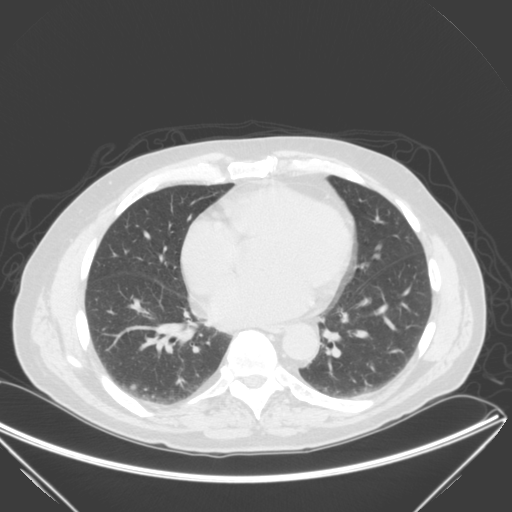
One axial slice (98 of 280, counting up from the lowest) of a chest CT acquired at 120 kVp with the B kernel; the image is 412 mm wide and the slice is 2.00 mm thick.
Pulmonary nodule outlined by all four readers; box left=130, top=383, right=138, bottom=390 (the union of the readers' outlines on this slice); median longest diameter on this slice 6.3 mm (readers' outlines 4.0–7.6 mm). Ratings, median across the readers with their spread, for the whole nodule: texture 5/5 (solid), all four readers agreeing; median margin 4/5 (readers ranged 4/5 to 5/5 (circumscribed)); median sphericity 5/5 (round) (readers ranged 4/5 to 5/5 (round)); calcification absent, all four readers agreeing; internal structure soft tissue from all four readers; median subtlety 5/5 (readers ranged 4–5); malignancy likelihood 3/5 at the median of four readers, spread 3–5. Scale key (1–5): texture non-solid→solid, margin indistinct→circumscribed, sphericity linear→round, subtlety extremely subtle→obvious, malignancy likelihood highly unlikely→highly suspicious of cancer. Box edges are in pixels from the top-left corner of the image.